Axial slice 105 of 130 of a chest CT (slice 1 is the lowest), reconstructed with the BONE kernel at 140 kVp; 2.50 mm slice thickness and 305 mm image width.
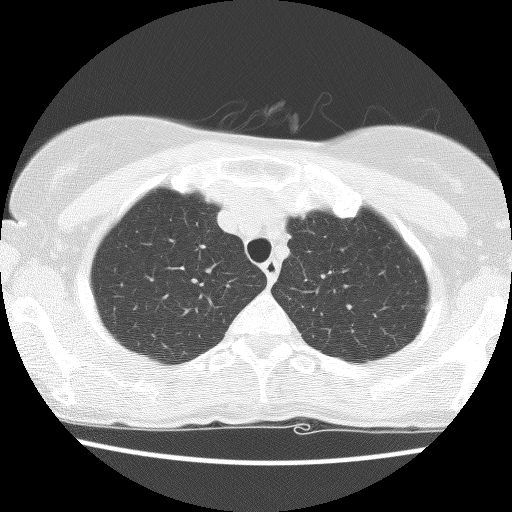
Pulmonary nodule, outlined by all four readers. Box on this slice left=190, top=278, right=198, bottom=283, the union of the readers' outlines on this slice; longest diameter on this slice 3.9 mm on average over the four outlines (3.2–4.7 mm). The readers' prevailing ratings and who disagreed, for the whole nodule: texture 5/5 (solid), all four readers agreeing; margin 5/5 (circumscribed) from all four readers; most readers (three of four) put sphericity at 5/5 (round), others 4/5 (one); calcification absent, all four readers agreeing; internal structure soft tissue, all four readers agreeing; subtlety 3/5 by three of four readers; the rest gave 5/5 (one); malignancy likelihood split among the readers: 1/5 (one), 2/5 (one), 3/5 (one), 4/5 (one). Scale key (1–5): texture non-solid→solid, margin indistinct→circumscribed, sphericity linear→round, subtlety extremely subtle→obvious, malignancy likelihood highly unlikely→highly suspicious of cancer. Box edges are in pixels from the top-left corner of the image.